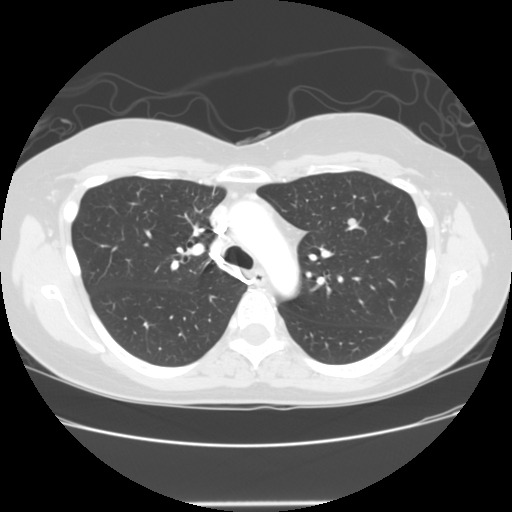
Axial slice 97 of 140 of a chest CT (slice 1 is the lowest), reconstructed with the STANDARD kernel at 120 kVp; 2.50 mm slice thickness and 360 mm image width.
Pulmonary nodule outlined by all four readers; box left=348, top=218, right=357, bottom=227 (the union of the readers' outlines on this slice); longest diameter on this slice 6.6 mm on average over the four outlines (6.0–7.2 mm). The readers' prevailing ratings and who disagreed, for the whole nodule: texture 5/5 (solid) from all four readers; margin 5/5 (circumscribed) by three of four readers; the rest gave 4/5 (one); sphericity split among the readers: 4/5 (two), 5/5 (round) (two); calcification absent, all four readers agreeing; internal structure soft tissue, all four readers agreeing; subtlety 3/5 by three of four readers; the rest gave 4/5 (one); malignancy likelihood split among the readers: 2/5 (two), 3/5 (two). Scale key (1–5): texture non-solid→solid, margin indistinct→circumscribed, sphericity linear→round, subtlety extremely subtle→obvious, malignancy likelihood highly unlikely→highly suspicious of cancer. Box edges are in pixels from the top-left corner of the image.